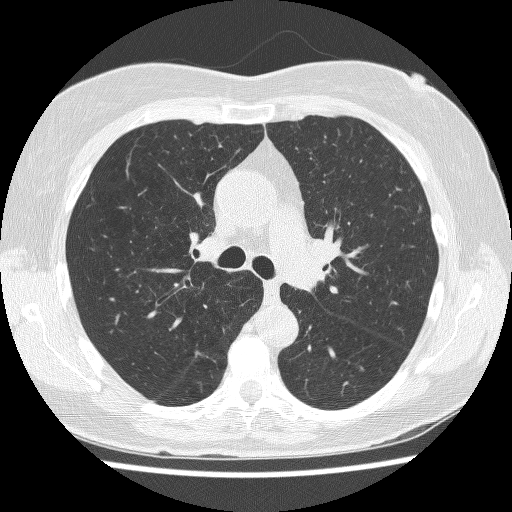
Axial chest CT slice 154 of 241 (counted from the lowest slice); tube voltage 120 kVp, convolution kernel BONE; slices 1.25 mm thick, image width 312 mm.
Pulmonary nodule at left=417, top=205, right=422, bottom=213 (box = that reader's outline on this slice), outlined by one of the four readers; longest diameter on this slice 5.5 mm. That reader's ratings, for the whole nodule: texture 3/5 (part-solid); margin 1/5 (indistinct); sphericity 3/5 (ovoid); calcification absent; internal structure soft tissue; subtlety 3/5; malignancy likelihood 2/5. Scale key (1–5): texture non-solid→solid, margin indistinct→circumscribed, sphericity linear→round, subtlety extremely subtle→obvious, malignancy likelihood highly unlikely→highly suspicious of cancer. Box edges are in pixels from the top-left corner of the image.